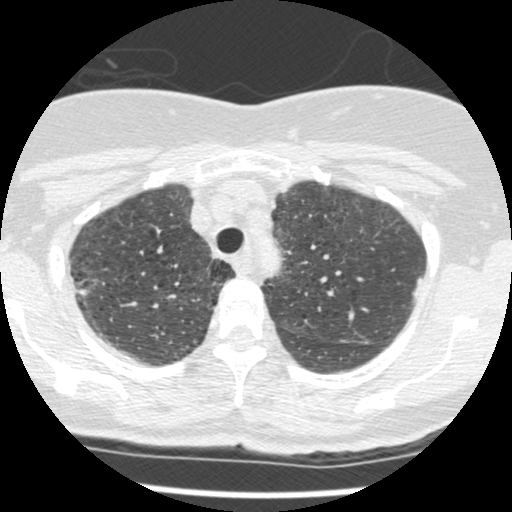
Axial chest CT slice 387 of 465 (counted from the lowest slice); 1.25 mm thick, image width 300 mm. Pulmonary nodule, outlined by one of the four readers. Box on this slice left=79, top=289, right=87, bottom=296, that reader's outline on this slice; longest diameter on this slice 5.0 mm. That reader's ratings, for the whole nodule: texture 5/5 (solid); margin 4/5; sphericity 4/5; calcification absent; internal structure soft tissue; subtlety 3/5; malignancy likelihood 2/5. Scale key (1–5): texture non-solid→solid, margin indistinct→circumscribed, sphericity linear→round, subtlety extremely subtle→obvious, malignancy likelihood highly unlikely→highly suspicious of cancer. Box edges are in pixels from the top-left corner of the image.
Acquired at 120 kVp and reconstructed with the STANDARD kernel.